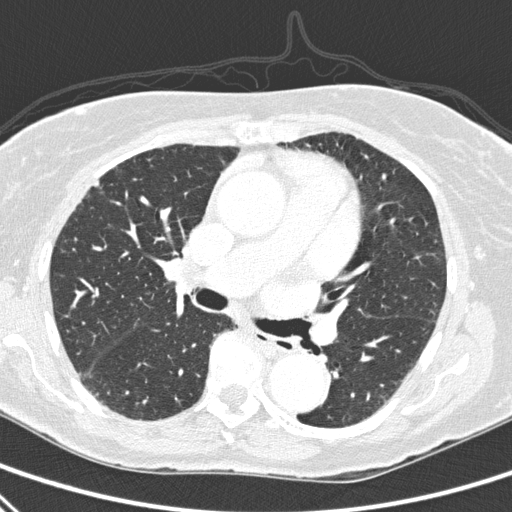
Slice 183/310 of a chest CT, counting up from the lowest; image width 329 mm, slice thickness 1.00 mm. Pulmonary nodule outlined by two of the four readers; box left=93, top=180, right=100, bottom=187 (the union of the readers' outlines on this slice); longest diameter on this slice 4.6 mm on average over the two outlines (3.7–5.5 mm). Ratings, by the readers' most common answer with dissent counted, for the whole nodule: texture 5/5 (solid) from both readers; margin split among the readers: 4/5 (one), 5/5 (circumscribed) (one); sphericity split among the readers: 2/5 (one), 4/5 (one); calcification split among the readers: absent (one), non-central calcification (one); internal structure soft tissue from both readers; subtlety 5/5, both readers agreeing; malignancy likelihood split among the readers: 1/5 (one), 3/5 (one). Scale key (1–5): texture non-solid→solid, margin indistinct→circumscribed, sphericity linear→round, subtlety extremely subtle→obvious, malignancy likelihood highly unlikely→highly suspicious of cancer. Box edges are in pixels from the top-left corner of the image.
Acquired at 120 kVp and reconstructed with the D kernel.